Axial slice 287 of 487 of a chest CT (slice 1 is the lowest), reconstructed with the STANDARD kernel at 120 kVp; 1.25 mm slice thickness and 360 mm image width.
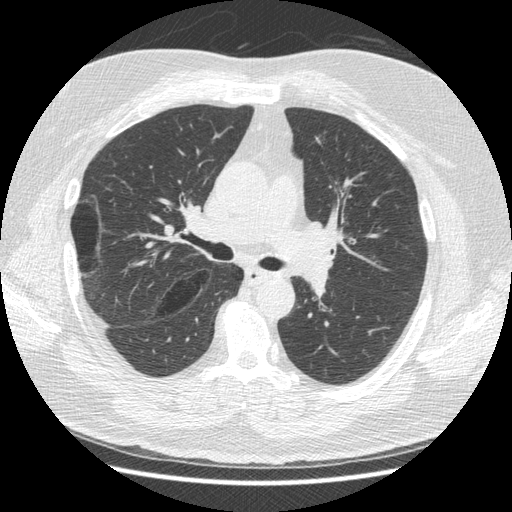
None of the four readers outlined a nodule of 3 mm or more on this slice.